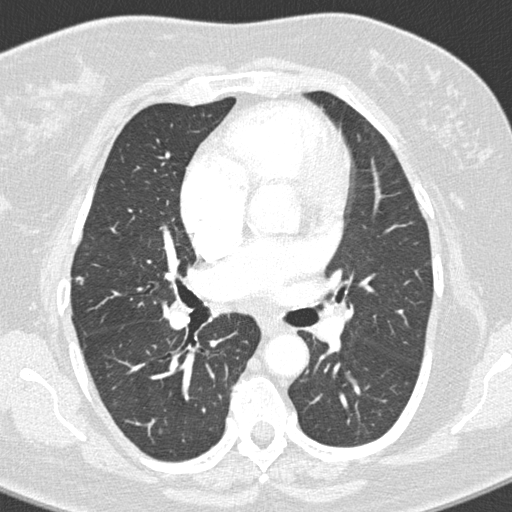
One axial slice (170 of 298, counting up from the lowest) of a chest CT acquired at 120 kVp with the B45f kernel; the image is 280 mm wide and the slice is 1.00 mm thick.
Pulmonary nodule outlined by three of the four readers; box left=72, top=276, right=86, bottom=285 (the union of the readers' outlines on this slice); median longest diameter on this slice 5.9 mm (readers' outlines 5.8–7.7 mm). Median ratings and the readers' spread, for the whole nodule: median texture 5/5 (solid) (readers ranged 4/5 to 5/5 (solid)); median margin 3/5 (readers ranged 3/5 to 4/5); sphericity 4/5 at the median of three readers, spread 3/5 (ovoid) to 4/5; calcification absent, all three readers agreeing; internal structure soft tissue, all three readers agreeing; subtlety 3/5 at the median of three readers, spread 3–4; median malignancy likelihood 2/5 (readers ranged 2–3). Scale key (1–5): texture non-solid→solid, margin indistinct→circumscribed, sphericity linear→round, subtlety extremely subtle→obvious, malignancy likelihood highly unlikely→highly suspicious of cancer. Box edges are in pixels from the top-left corner of the image.